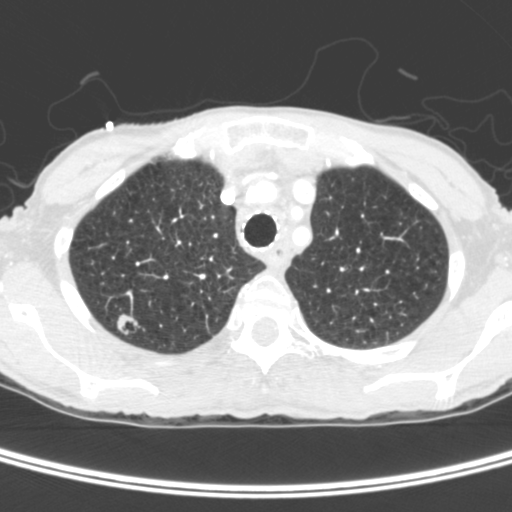
Axial chest CT slice 317 of 400 (counted from the lowest slice); tube voltage 120 kVp, convolution kernel C; slices 1.50 mm thick, image width 270 mm.
Pulmonary nodule outlined by three of the four readers; box left=116, top=314, right=140, bottom=336 (the union of the readers' outlines on this slice); median longest diameter on this slice 12.8 mm (readers' outlines 12.0–14.3 mm). Median ratings and the readers' spread, for the whole nodule: median texture 5/5 (solid) (readers ranged 3/5 (part-solid) to 5/5 (solid)); margin 4/5, all three readers agreeing; median sphericity 5/5 (round) (readers ranged 4/5 to 5/5 (round)); calcification absent, all three readers agreeing; internal structure: soft tissue (two), air (one); subtlety 5/5 from all three readers; malignancy likelihood 5/5 at the median of three readers, spread 4–5. Scale key (1–5): texture non-solid→solid, margin indistinct→circumscribed, sphericity linear→round, subtlety extremely subtle→obvious, malignancy likelihood highly unlikely→highly suspicious of cancer. Box edges are in pixels from the top-left corner of the image.